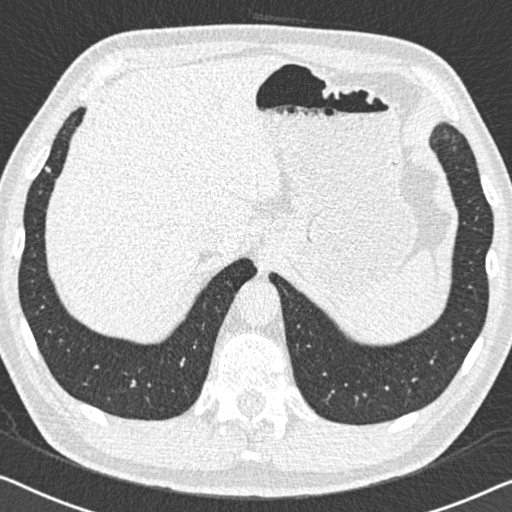
Axial slice 138 of 558 of a chest CT (slice 1 is the lowest), reconstructed with the B30f kernel at 120 kVp; 0.75 mm slice thickness and 332 mm image width.
Pulmonary nodule at left=45, top=166, right=51, bottom=172 (box = the union of the readers' outlines on this slice), outlined by two of the four readers; median longest diameter on this slice 5.1 mm (readers' outlines 5.1 mm). Median ratings and the readers' spread, for the whole nodule: median texture 4.5/5 (readers ranged 4/5 to 5/5 (solid)); margin 4/5, both readers agreeing; sphericity 2.5/5 at the median of two readers, spread 2/5 to 3/5 (ovoid); calcification absent, both readers agreeing; internal structure soft tissue from both readers; subtlety 3.5/5 at the median of two readers, spread 2–5; median malignancy likelihood 2.5/5 (readers ranged 2–3). Scale key (1–5): texture non-solid→solid, margin indistinct→circumscribed, sphericity linear→round, subtlety extremely subtle→obvious, malignancy likelihood highly unlikely→highly suspicious of cancer. Box edges are in pixels from the top-left corner of the image.